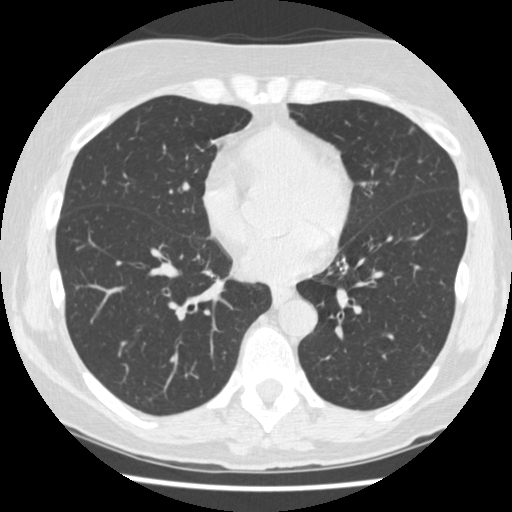
Axial chest CT slice 191 of 477 (counted from the lowest slice); tube voltage 120 kVp, convolution kernel STANDARD; slices 1.25 mm thick, image width 320 mm.
Pulmonary nodule at left=408, top=126, right=415, bottom=134 (box = the union of the readers' outlines on this slice), outlined by all four readers; longest diameter on this slice 4.5 mm on average over the four outlines (3.6–5.4 mm). Ratings, by the readers' most common answer with dissent counted, for the whole nodule: most readers (three of four) put texture at 5/5 (solid), others 3/5 (part-solid) (one); margin 3/5 by two of four readers; the rest gave 1/5 (indistinct) (one), 5/5 (circumscribed) (one); sphericity split among the readers: 4/5 (two), 5/5 (round) (two); calcification absent from all four readers; internal structure soft tissue, all four readers agreeing; subtlety 3/5 by two of four readers; the rest gave 2/5 (one), 4/5 (one); malignancy likelihood 2/5 by two of four readers; the rest gave 1/5 (one), 3/5 (one). Scale key (1–5): texture non-solid→solid, margin indistinct→circumscribed, sphericity linear→round, subtlety extremely subtle→obvious, malignancy likelihood highly unlikely→highly suspicious of cancer. Box edges are in pixels from the top-left corner of the image.